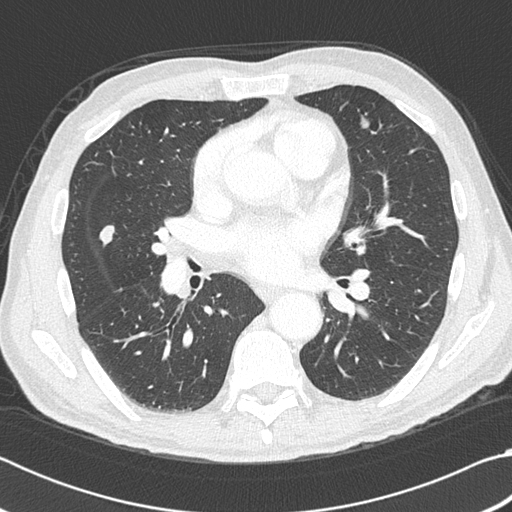
Axial slice 212 of 383 of a chest CT (slice 1 is the lowest), reconstructed with the B45f kernel at 120 kVp; 1.00 mm slice thickness and 340 mm image width.
Two pulmonary nodules on this slice, listed from the image's left to its right. (1) Pulmonary nodule outlined by all four readers; box left=99, top=225, right=115, bottom=248 (the union of the readers' outlines on this slice); longest diameter on this slice 15.5 mm on average over the four outlines (15.2–16.7 mm). Ratings, by the readers' most common answer with dissent counted, for the whole nodule: texture 5/5 (solid), all four readers agreeing; most readers (three of four) put margin at 5/5 (circumscribed), others 4/5 (one); sphericity 3/5 (ovoid) by three of four readers; the rest gave 5/5 (round) (one); calcification absent by three of four readers, solid calcification (one); internal structure soft tissue from all four readers; most readers (three of four) put subtlety at 5/5, others 4/5 (one); malignancy likelihood 3/5 by two of four readers; the rest gave 1/5 (one), 5/5 (one). (2) Pulmonary nodule outlined by all four readers; box left=360, top=116, right=370, bottom=129 (the union of the readers' outlines on this slice); longest diameter on this slice 7.8 mm on average over the four outlines (7.2–8.9 mm). The readers' prevailing ratings and who disagreed, for the whole nodule: texture 5/5 (solid) from all four readers; margin 5/5 (circumscribed) by three of four readers; the rest gave 4/5 (one); sphericity 5/5 (round) by two of four readers; the rest gave 3/5 (ovoid) (one), 4/5 (one); calcification absent from all four readers; internal structure soft tissue from all four readers; subtlety 5/5 by three of four readers; the rest gave 4/5 (one); malignancy likelihood 2/5 by two of four readers; the rest gave 3/5 (one), 5/5 (one). Scale key (1–5): texture non-solid→solid, margin indistinct→circumscribed, sphericity linear→round, subtlety extremely subtle→obvious, malignancy likelihood highly unlikely→highly suspicious of cancer. Box edges are in pixels from the top-left corner of the image.